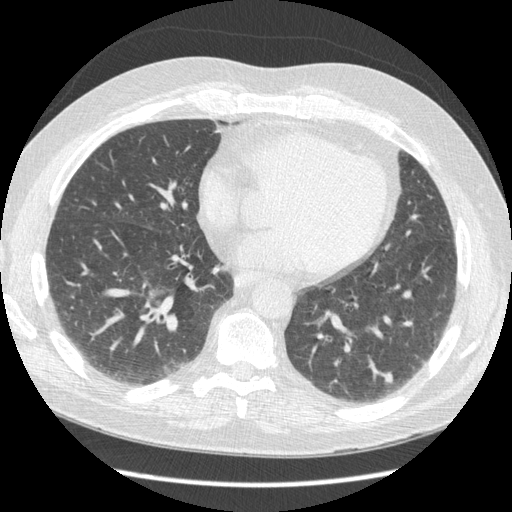
One axial slice (159 of 429, counting up from the lowest) of a chest CT acquired at 120 kVp with the STANDARD kernel; the image is 360 mm wide and the slice is 1.25 mm thick.
Pulmonary nodule at left=384, top=371, right=393, bottom=384 (box = the union of the readers' outlines on this slice), outlined by all four readers; median longest diameter on this slice 8.4 mm (readers' outlines 7.6–9.6 mm). Ratings, median across the readers with their spread, for the whole nodule: texture 5/5 (solid), all four readers agreeing; median margin 4/5 (readers ranged 3/5 to 5/5 (circumscribed)); sphericity 4/5 at the median of four readers, spread 3/5 (ovoid) to 5/5 (round); calcification absent from all four readers; internal structure soft tissue from all four readers; subtlety 3.5/5 at the median of four readers, spread 3–5; median malignancy likelihood 3/5 (readers ranged 2–4). Scale key (1–5): texture non-solid→solid, margin indistinct→circumscribed, sphericity linear→round, subtlety extremely subtle→obvious, malignancy likelihood highly unlikely→highly suspicious of cancer. Box edges are in pixels from the top-left corner of the image.